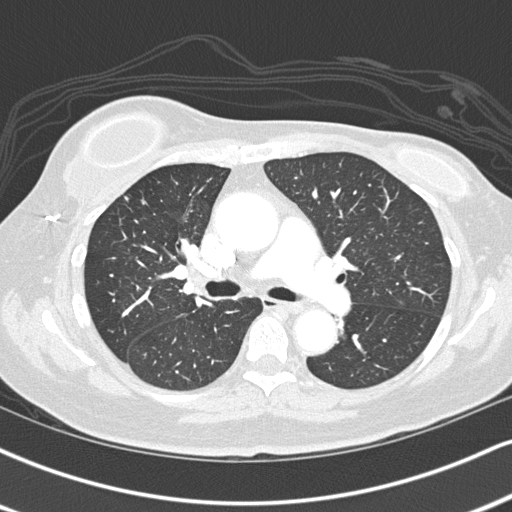
One axial slice (156 of 260, counting up from the lowest) of a chest CT acquired at 120 kVp with the B45f kernel; the image is 320 mm wide and the slice is 1.00 mm thick.
No nodule of 3 mm or larger was outlined by any of the four readers on this slice.